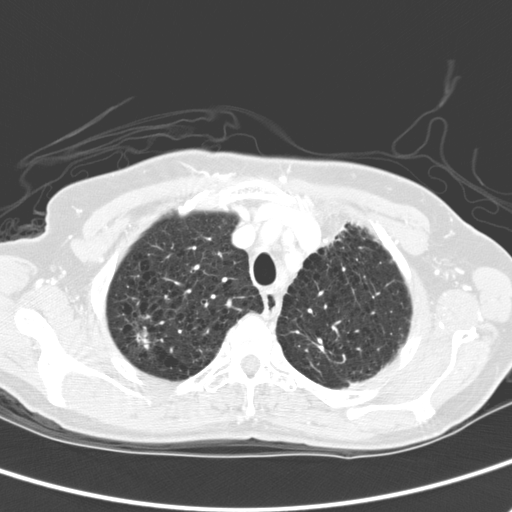
Slice 210/280 of a chest CT, counting up from the lowest; image width 314 mm, slice thickness 2.00 mm. Pulmonary nodule outlined by all four readers; box left=134, top=326, right=150, bottom=351 (the union of the readers' outlines on this slice); the four outlines give a longest diameter on this slice between 10.4 and 15.5 mm. Ratings across the readers, for the whole nodule: texture from 3/5 (part-solid) to 5/5 (solid) across the four readers; margin from 1/5 (indistinct) to 5/5 (circumscribed) across the four readers; sphericity from 2/5 to 4/5 across the four readers; calcification absent from all four readers; internal structure soft tissue from all four readers; subtlety 2–5/5 (the readers disagree); malignancy likelihood 3–5/5 (the readers disagree). Scale key (1–5): texture non-solid→solid, margin indistinct→circumscribed, sphericity linear→round, subtlety extremely subtle→obvious, malignancy likelihood highly unlikely→highly suspicious of cancer. Box edges are in pixels from the top-left corner of the image.
Tube voltage 120 kVp; convolution kernel D.